Chest CT, axial plane, 120 kVp, kernel D. Slice 72/300 from the bottom of the scan; thickness 2.00 mm; image width 347 mm.
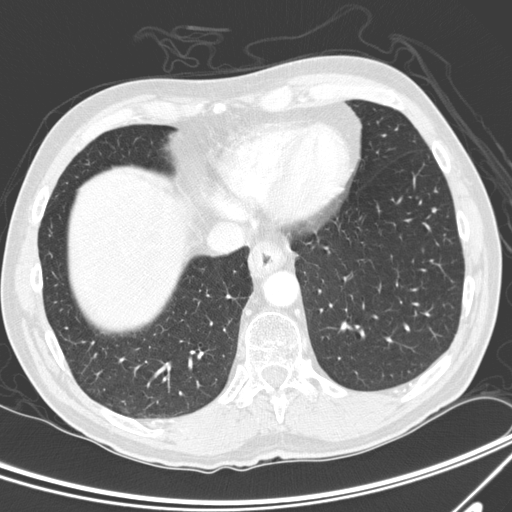
Pulmonary nodule outlined by one of the four readers; box left=432, top=208, right=436, bottom=213 (that reader's outline on this slice); longest diameter on this slice 4.0 mm. Ratings by that reader, for the whole nodule: texture 5/5 (solid); margin 4/5; sphericity 5/5 (round); calcification absent; internal structure soft tissue; subtlety 3/5; malignancy likelihood 3/5. Scale key (1–5): texture non-solid→solid, margin indistinct→circumscribed, sphericity linear→round, subtlety extremely subtle→obvious, malignancy likelihood highly unlikely→highly suspicious of cancer. Box edges are in pixels from the top-left corner of the image.